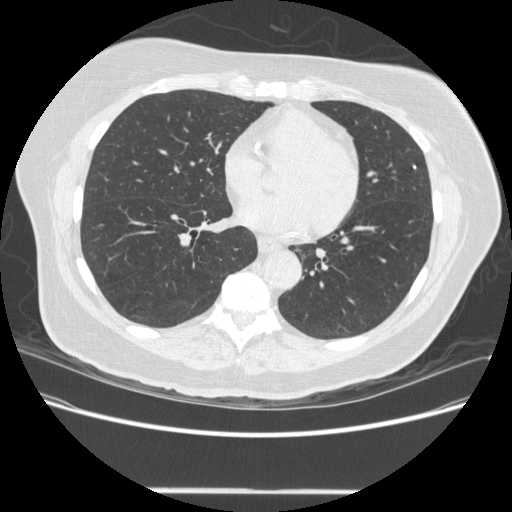
Axial chest CT slice 189 of 481 (counted from the lowest slice); 1.25 mm thick, image width 380 mm. Pulmonary nodule, outlined by two of the four readers. Box on this slice left=412, top=164, right=417, bottom=170, the union of the readers' outlines on this slice; longest diameter on this slice 5.0–5.2 mm across the two outlines. The readers' ratings, as ranges where they differ, for the whole nodule: texture 5/5 (solid) from both readers; margin from 4/5 to 5/5 (circumscribed) across the two readers; sphericity from 4/5 to 5/5 (round) across the two readers; calcification split among the readers: solid calcification (one), absent (one); internal structure soft tissue from both readers; subtlety from 3/5 to 5/5 across the two readers; malignancy likelihood from 1/5 to 2/5 across the two readers. Scale key (1–5): texture non-solid→solid, margin indistinct→circumscribed, sphericity linear→round, subtlety extremely subtle→obvious, malignancy likelihood highly unlikely→highly suspicious of cancer. Box edges are in pixels from the top-left corner of the image.
Tube voltage 120 kVp; convolution kernel STANDARD.